Axial slice 133 of 239 of a chest CT (slice 1 is the lowest), reconstructed with the BONE kernel at 120 kVp; 1.25 mm slice thickness and 407 mm image width.
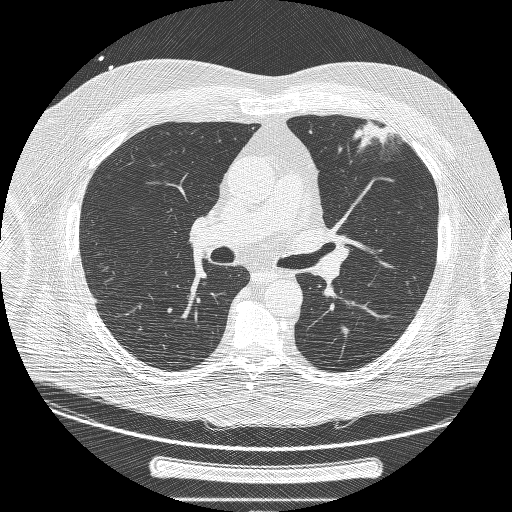
Pulmonary nodule outlined by two of the four readers; box left=353, top=122, right=398, bottom=153 (the union of the readers' outlines on this slice); median longest diameter on this slice 33.7 mm (readers' outlines 32.9–34.4 mm). Ratings, median across the readers with their spread, for the whole nodule: median texture 4/5 (readers ranged 3/5 (part-solid) to 5/5 (solid)); median margin 2/5 (readers ranged 1/5 (indistinct) to 3/5); median sphericity 2/5 (readers ranged 1/5 (linear) to 3/5 (ovoid)); calcification absent, both readers agreeing; internal structure soft tissue from both readers; subtlety 5/5, both readers agreeing; malignancy likelihood 5/5, both readers agreeing. Scale key (1–5): texture non-solid→solid, margin indistinct→circumscribed, sphericity linear→round, subtlety extremely subtle→obvious, malignancy likelihood highly unlikely→highly suspicious of cancer. Box edges are in pixels from the top-left corner of the image.